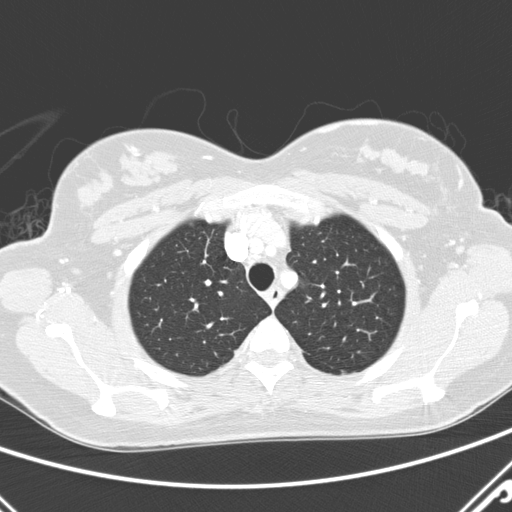
This is axial slice 237 of 290 (slice 1 is the lowest) of a chest CT; the image is 332 mm wide and the slice is 2.00 mm thick. This slice carries no reader outline of a nodule 3 mm or larger.
Tube voltage 120 kVp; convolution kernel D.